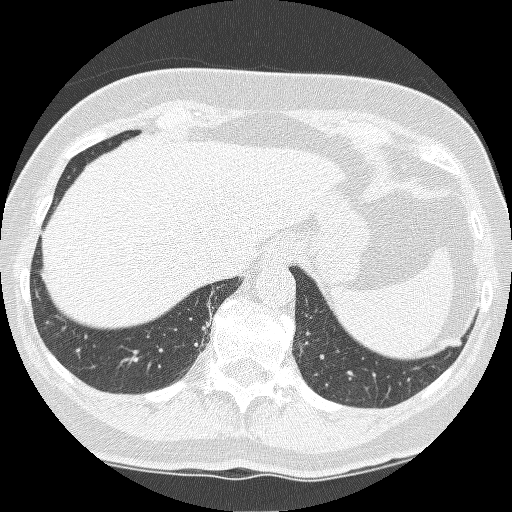
Axial chest CT slice 50 of 250 (counted from the lowest slice); 1.25 mm thick, image width 300 mm. Pulmonary nodule at left=449, top=339, right=463, bottom=347 (box = the union of the readers' outlines on this slice), outlined by three of the four readers; median longest diameter on this slice 7.9 mm (readers' outlines 5.4–8.2 mm). Ratings, median across the readers with their spread, for the whole nodule: texture 5/5 (solid) at the median of three readers, spread 4/5 to 5/5 (solid); median margin 4/5 (readers ranged 3/5 to 4/5); sphericity 3/5 (ovoid), all three readers agreeing; calcification absent, all three readers agreeing; internal structure soft tissue from all three readers; subtlety 5/5 at the median of three readers, spread 4–5; median malignancy likelihood 4/5 (readers ranged 3–4). Scale key (1–5): texture non-solid→solid, margin indistinct→circumscribed, sphericity linear→round, subtlety extremely subtle→obvious, malignancy likelihood highly unlikely→highly suspicious of cancer. Box edges are in pixels from the top-left corner of the image.
Scan settings: 120 kVp, BONE reconstruction kernel.